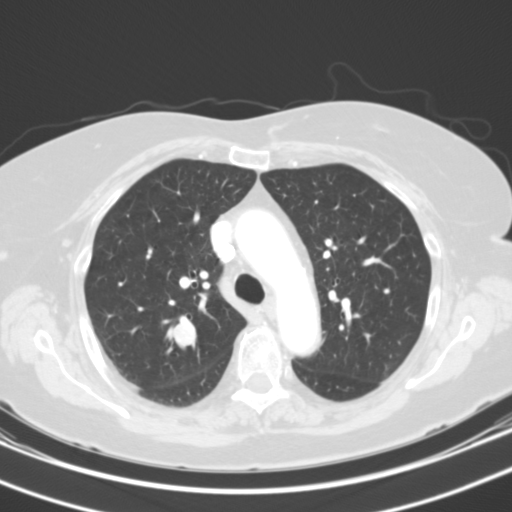
One axial slice (76 of 109, counting up from the lowest) of a chest CT acquired at 130 kVp with the B31s kernel; the image is 322 mm wide and the slice is 3.00 mm thick.
Pulmonary nodule at left=168, top=317, right=197, bottom=349 (box = the union of the readers' outlines on this slice), outlined by all four readers; longest diameter on this slice 16.5–20.0 mm across the four outlines. The readers' ratings, as ranges where they differ, for the whole nodule: texture 5/5 (solid) from all four readers; margin from 4/5 to 5/5 (circumscribed) across the four readers; sphericity from 4/5 to 5/5 (round) across the four readers; calcification absent from all four readers; internal structure soft tissue, all four readers agreeing; subtlety 5/5 from all four readers; malignancy likelihood from 3/5 to 5/5 across the four readers. Scale key (1–5): texture non-solid→solid, margin indistinct→circumscribed, sphericity linear→round, subtlety extremely subtle→obvious, malignancy likelihood highly unlikely→highly suspicious of cancer. Box edges are in pixels from the top-left corner of the image.